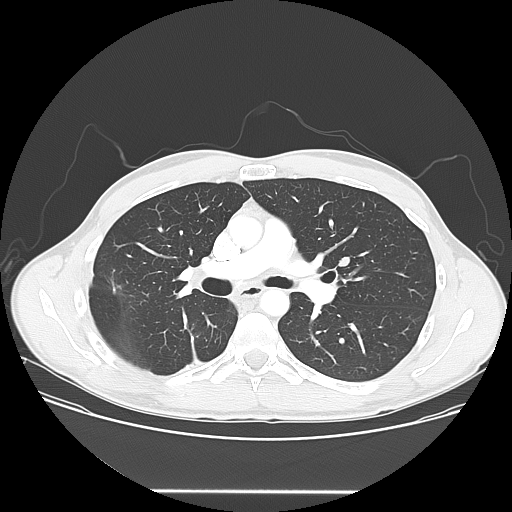
Axial chest CT slice 96 of 150 (counted from the lowest slice); tube voltage 120 kVp, convolution kernel LUNG; slices 2.50 mm thick, image width 400 mm.
Pulmonary nodule at left=338, top=257, right=350, bottom=267 (box = the union of the readers' outlines on this slice), outlined by two of the four readers; median longest diameter on this slice 11.1 mm (readers' outlines 10.9–11.3 mm). Ratings, median across the readers with their spread, for the whole nodule: texture 5/5 (solid), both readers agreeing; median margin 4.5/5 (readers ranged 4/5 to 5/5 (circumscribed)); sphericity 3/5 (ovoid) at the median of two readers, spread 1/5 (linear) to 5/5 (round); calcification absent, both readers agreeing; internal structure soft tissue from both readers; median subtlety 3.5/5 (readers ranged 3–4); malignancy likelihood 2/5 from both readers. Scale key (1–5): texture non-solid→solid, margin indistinct→circumscribed, sphericity linear→round, subtlety extremely subtle→obvious, malignancy likelihood highly unlikely→highly suspicious of cancer. Box edges are in pixels from the top-left corner of the image.